Axial chest CT slice 126 of 347 (counted from the lowest slice); tube voltage 120 kVp, convolution kernel B45f; slices 1.00 mm thick, image width 320 mm.
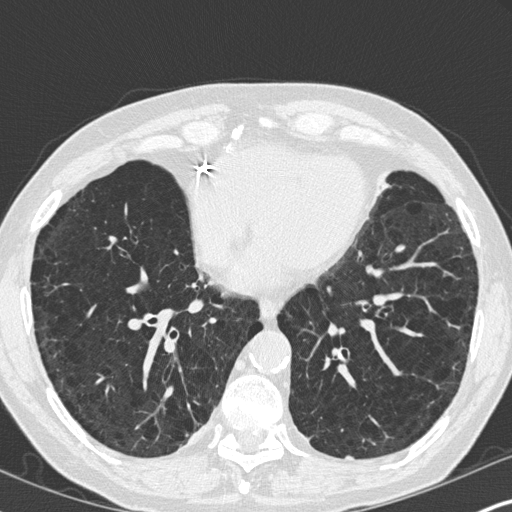
Pulmonary nodule outlined by two of the four readers; box left=344, top=455, right=355, bottom=461 (the union of the readers' outlines on this slice); the two outlines give a longest diameter on this slice between 6.5 and 7.0 mm. Ratings across the readers, for the whole nodule: texture 5/5 (solid) from both readers; margin from 4/5 to 5/5 (circumscribed) across the two readers; sphericity 3/5 (ovoid) from both readers; calcification absent from both readers; internal structure soft tissue, both readers agreeing; subtlety rated between 3 and 5 out of 5 by the two readers; malignancy likelihood 2/5, both readers agreeing. Scale key (1–5): texture non-solid→solid, margin indistinct→circumscribed, sphericity linear→round, subtlety extremely subtle→obvious, malignancy likelihood highly unlikely→highly suspicious of cancer. Box edges are in pixels from the top-left corner of the image.